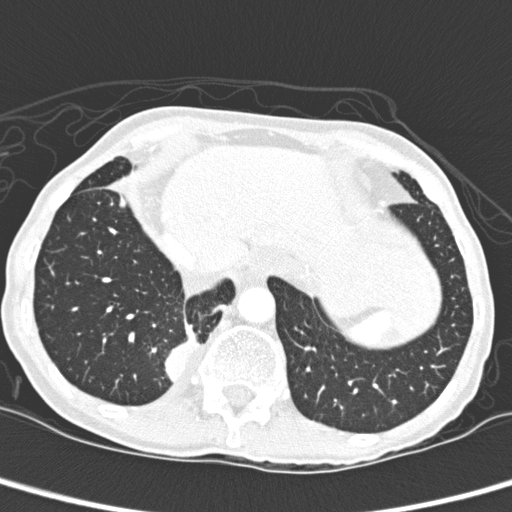
One axial slice (50 of 280, counting up from the lowest) of a chest CT acquired at 120 kVp with the D kernel; the image is 289 mm wide and the slice is 1.00 mm thick.
Pulmonary nodule, outlined by two of the four readers. Box on this slice left=165, top=325, right=202, bottom=383, the union of the readers' outlines on this slice; longest diameter on this slice 30.4 mm on average over the two outlines (27.6–33.2 mm). The readers' prevailing ratings and who disagreed, for the whole nodule: texture 5/5 (solid) from both readers; margin 4/5 from both readers; sphericity 3/5 (ovoid), both readers agreeing; calcification absent, both readers agreeing; internal structure soft tissue, both readers agreeing; subtlety 5/5 from both readers; malignancy likelihood split among the readers: 2/5 (one), 3/5 (one). Scale key (1–5): texture non-solid→solid, margin indistinct→circumscribed, sphericity linear→round, subtlety extremely subtle→obvious, malignancy likelihood highly unlikely→highly suspicious of cancer. Box edges are in pixels from the top-left corner of the image.